Chest CT, axial plane, 120 kVp, kernel LUNG. Slice 100/133 from the bottom of the scan; thickness 2.50 mm; image width 360 mm.
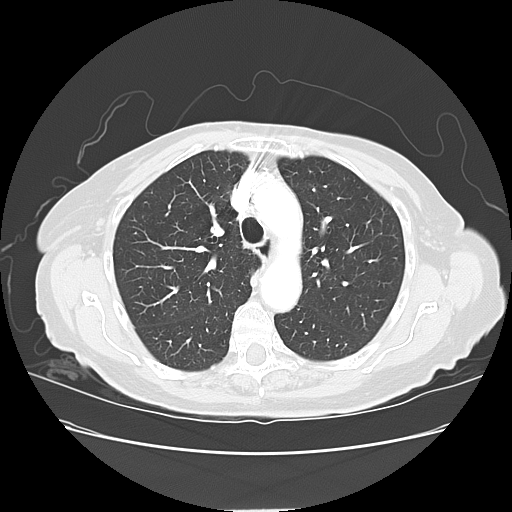
None of the four readers outlined a nodule of 3 mm or more on this slice.